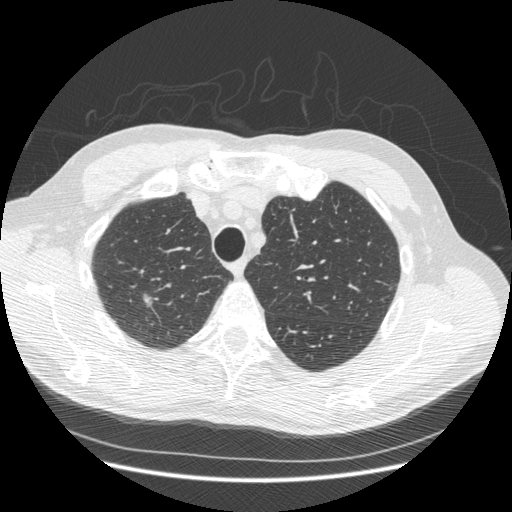
Chest CT, axial plane, 120 kVp, kernel STANDARD. Slice 388/493 from the bottom of the scan; thickness 1.25 mm; image width 380 mm.
Pulmonary nodule at left=143, top=295, right=151, bottom=307 (box = the union of the readers' outlines on this slice), outlined by three of the four readers; median longest diameter on this slice 9.7 mm (readers' outlines 8.7–9.7 mm). Ratings, median across the readers with their spread, for the whole nodule: texture 3/5 (part-solid) at the median of three readers, spread 2/5 to 4/5; median margin 3/5 (readers ranged 3/5 to 4/5); sphericity 3/5 (ovoid) at the median of three readers, spread 2/5 to 3/5 (ovoid); calcification absent from all three readers; internal structure soft tissue, all three readers agreeing; median subtlety 4/5 (readers ranged 3–4); malignancy likelihood 4/5 at the median of three readers, spread 3–5. Scale key (1–5): texture non-solid→solid, margin indistinct→circumscribed, sphericity linear→round, subtlety extremely subtle→obvious, malignancy likelihood highly unlikely→highly suspicious of cancer. Box edges are in pixels from the top-left corner of the image.